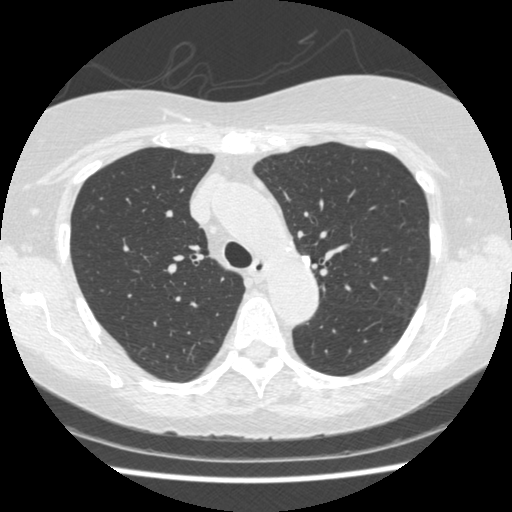
Chest CT, axial plane, 120 kVp, kernel STANDARD. Slice 311/458 from the bottom of the scan; thickness 1.25 mm; image width 320 mm.
Pulmonary nodule outlined by one of the four readers; box left=302, top=256, right=311, bottom=266 (that reader's outline on this slice); longest diameter on this slice 7.3 mm. Ratings by that reader, for the whole nodule: texture 5/5 (solid); margin 5/5 (circumscribed); sphericity 5/5 (round); calcification solid calcification; internal structure soft tissue; subtlety 4/5; malignancy likelihood 1/5. Scale key (1–5): texture non-solid→solid, margin indistinct→circumscribed, sphericity linear→round, subtlety extremely subtle→obvious, malignancy likelihood highly unlikely→highly suspicious of cancer. Box edges are in pixels from the top-left corner of the image.